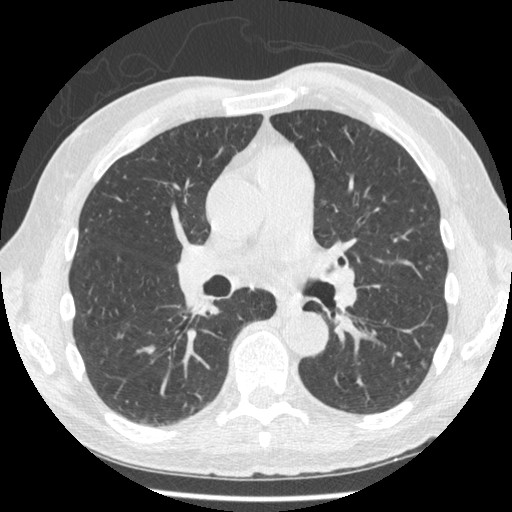
Axial chest CT slice 254 of 481 (counted from the lowest slice); tube voltage 120 kVp, convolution kernel STANDARD; slices 1.25 mm thick, image width 340 mm.
Two pulmonary nodules on this slice, listed from the image's left to its right. (1) Pulmonary nodule, outlined by all four readers. Box on this slice left=342, top=125, right=347, bottom=132, the union of the readers' outlines on this slice; longest diameter on this slice 3.3–4.3 mm across the four outlines. Ratings across the readers, for the whole nodule: texture from 2/5 to 5/5 (solid) across the four readers; margin from 2/5 to 5/5 (circumscribed) across the four readers; sphericity from 2/5 to 5/5 (round) across the four readers; calcification absent, all four readers agreeing; internal structure soft tissue from all four readers; subtlety rated between 1 and 3 out of 5 by the four readers; malignancy likelihood 1–3/5 (the readers disagree). (2) Pulmonary nodule outlined by one of the four readers; box left=421, top=360, right=426, bottom=368 (that reader's outline on this slice); longest diameter on this slice 5.9 mm. Ratings by that reader, for the whole nodule: texture 4/5; margin 5/5 (circumscribed); sphericity 4/5; calcification absent; internal structure soft tissue; subtlety 3/5; malignancy likelihood 3/5. Scale key (1–5): texture non-solid→solid, margin indistinct→circumscribed, sphericity linear→round, subtlety extremely subtle→obvious, malignancy likelihood highly unlikely→highly suspicious of cancer. Box edges are in pixels from the top-left corner of the image.